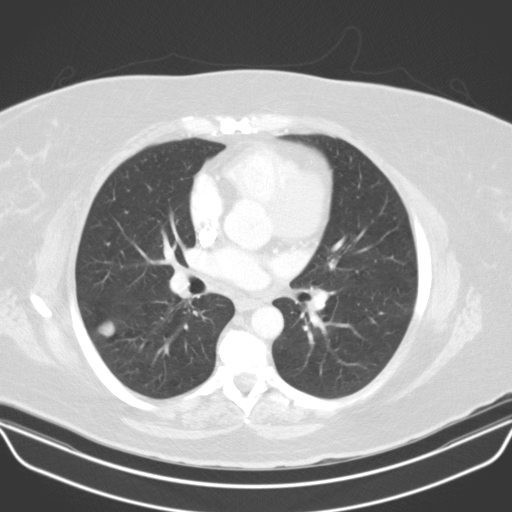
Axial slice 73 of 121 of a chest CT (slice 1 is the lowest), reconstructed with the B31s kernel at 130 kVp; 3.00 mm slice thickness and 392 mm image width.
Pulmonary nodule at left=97, top=321, right=116, bottom=338 (box = the union of the readers' outlines on this slice), outlined by all four readers; median longest diameter on this slice 14.2 mm (readers' outlines 12.6–14.3 mm). Median ratings and the readers' spread, for the whole nodule: texture 5/5 (solid), all four readers agreeing; margin 5/5 (circumscribed) at the median of four readers, spread 4/5 to 5/5 (circumscribed); sphericity 5/5 (round) from all four readers; calcification absent from all four readers; internal structure soft tissue from all four readers; subtlety 5/5 from all four readers; malignancy likelihood 3.5/5 at the median of four readers, spread 3–4. Scale key (1–5): texture non-solid→solid, margin indistinct→circumscribed, sphericity linear→round, subtlety extremely subtle→obvious, malignancy likelihood highly unlikely→highly suspicious of cancer. Box edges are in pixels from the top-left corner of the image.